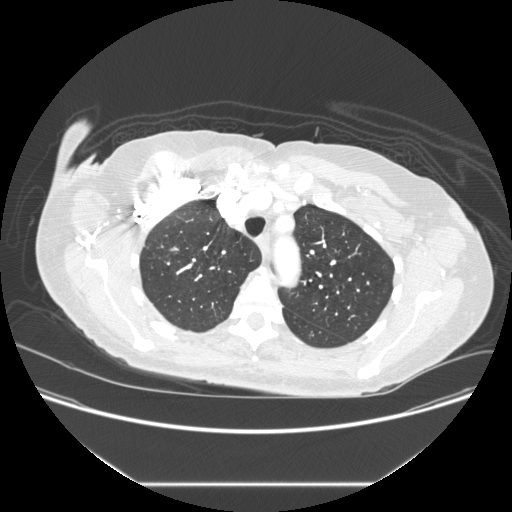
Axial chest CT slice 189 of 238 (counted from the lowest slice); 1.25 mm thick, image width 400 mm. Pulmonary nodule at left=171, top=247, right=178, bottom=250 (box = that reader's outline on this slice), outlined by one of the four readers; longest diameter on this slice 5.5 mm. That reader's ratings, for the whole nodule: texture 5/5 (solid); margin 4/5; sphericity 4/5; calcification absent; internal structure soft tissue; subtlety 3/5; malignancy likelihood 3/5. Scale key (1–5): texture non-solid→solid, margin indistinct→circumscribed, sphericity linear→round, subtlety extremely subtle→obvious, malignancy likelihood highly unlikely→highly suspicious of cancer. Box edges are in pixels from the top-left corner of the image.
Tube voltage 120 kVp; convolution kernel STANDARD.